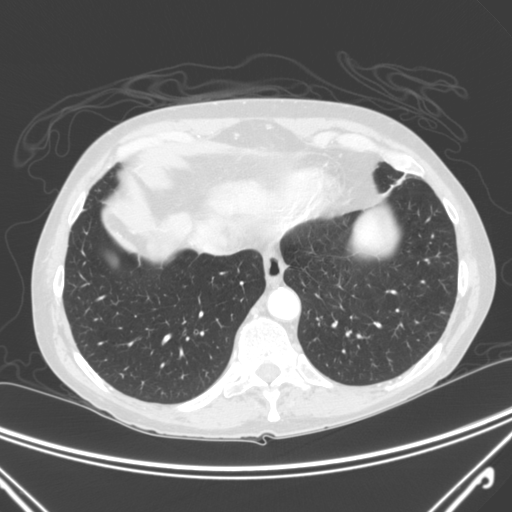
Slice 73/300 of a chest CT, counting up from the lowest; image width 366 mm, slice thickness 2.00 mm. Pulmonary nodule outlined by two of the four readers, one of them on this slice; box left=440, top=311, right=447, bottom=314 (the one reader's outline on this slice); longest diameter on this slice 5.4 mm. Median ratings and the readers' spread, for the whole nodule: texture 4.5/5 at the median of two readers, spread 4/5 to 5/5 (solid); margin 3.5/5 at the median of two readers, spread 3/5 to 4/5; sphericity 3/5 (ovoid) at the median of two readers, spread 2/5 to 4/5; calcification absent, both readers agreeing; internal structure soft tissue, both readers agreeing; subtlety 4/5 at the median of two readers, spread 3–5; median malignancy likelihood 2.5/5 (readers ranged 2–3). Scale key (1–5): texture non-solid→solid, margin indistinct→circumscribed, sphericity linear→round, subtlety extremely subtle→obvious, malignancy likelihood highly unlikely→highly suspicious of cancer. Box edges are in pixels from the top-left corner of the image.
Acquired at 120 kVp and reconstructed with the C kernel.